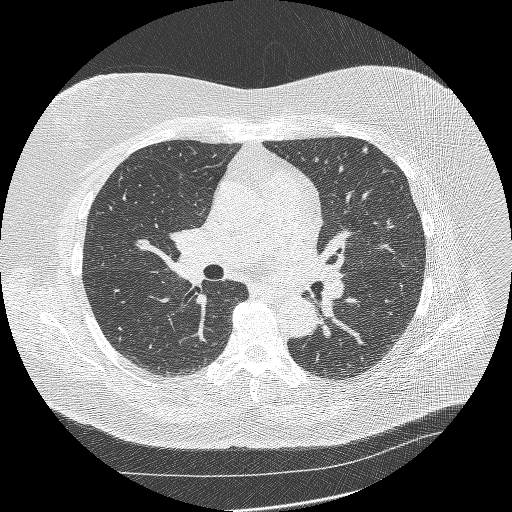
Chest CT, axial plane, 120 kVp, kernel BONE. Slice 134/231 from the bottom of the scan; thickness 1.25 mm; image width 360 mm.
Pulmonary nodule at left=362, top=144, right=369, bottom=154 (box = the union of the readers' outlines on this slice), outlined by all four readers; median longest diameter on this slice 6.7 mm (readers' outlines 6.0–6.9 mm). Median ratings and the readers' spread, for the whole nodule: median texture 5/5 (solid) (readers ranged 3/5 (part-solid) to 5/5 (solid)); median margin 3/5 (readers ranged 3/5 to 5/5 (circumscribed)); median sphericity 3.5/5 (readers ranged 2/5 to 4/5); calcification absent from all four readers; internal structure soft tissue, all four readers agreeing; median subtlety 3/5 (readers ranged 2–5); median malignancy likelihood 3/5 (readers ranged 3–4). Scale key (1–5): texture non-solid→solid, margin indistinct→circumscribed, sphericity linear→round, subtlety extremely subtle→obvious, malignancy likelihood highly unlikely→highly suspicious of cancer. Box edges are in pixels from the top-left corner of the image.